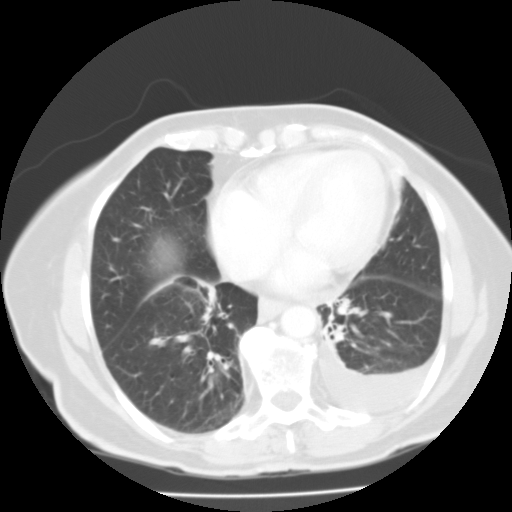
This is axial slice 56 of 119 (slice 1 is the lowest) of a chest CT; the image is 328 mm wide and the slice is 3.00 mm thick. Pulmonary nodule at left=392, top=174, right=406, bottom=193 (box = that reader's outline on this slice), outlined by one of the four readers; longest diameter on this slice 13.7 mm. That reader's ratings, for the whole nodule: texture 5/5 (solid); margin 4/5; sphericity 4/5; calcification absent; internal structure soft tissue; subtlety 4/5; malignancy likelihood 4/5. Scale key (1–5): texture non-solid→solid, margin indistinct→circumscribed, sphericity linear→round, subtlety extremely subtle→obvious, malignancy likelihood highly unlikely→highly suspicious of cancer. Box edges are in pixels from the top-left corner of the image.
Acquired at 135 kVp and reconstructed with the FC01 kernel.